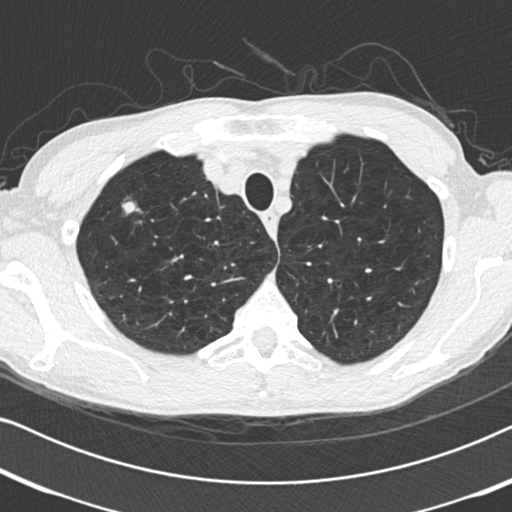
Axial chest CT slice 191 of 225 (counted from the lowest slice); tube voltage 120 kVp, convolution kernel B30f; slices 2.00 mm thick, image width 330 mm.
Pulmonary nodule, outlined by all four readers. Box on this slice left=120, top=201, right=141, bottom=215, the union of the readers' outlines on this slice; the four outlines give a longest diameter on this slice between 8.6 and 13.3 mm. The readers' ratings, as ranges where they differ, for the whole nodule: texture from 4/5 to 5/5 (solid) across the four readers; margin from 2/5 to 4/5 across the four readers; sphericity from 3/5 (ovoid) to 4/5 across the four readers; calcification absent from all four readers; internal structure soft tissue, all four readers agreeing; subtlety 5/5 from all four readers; malignancy likelihood rated between 3 and 5 out of 5 by the four readers. Scale key (1–5): texture non-solid→solid, margin indistinct→circumscribed, sphericity linear→round, subtlety extremely subtle→obvious, malignancy likelihood highly unlikely→highly suspicious of cancer. Box edges are in pixels from the top-left corner of the image.